Axial slice 52 of 102 of a chest CT (slice 1 is the lowest), reconstructed with the FC01 kernel at 135 kVp; 3.00 mm slice thickness and 414 mm image width.
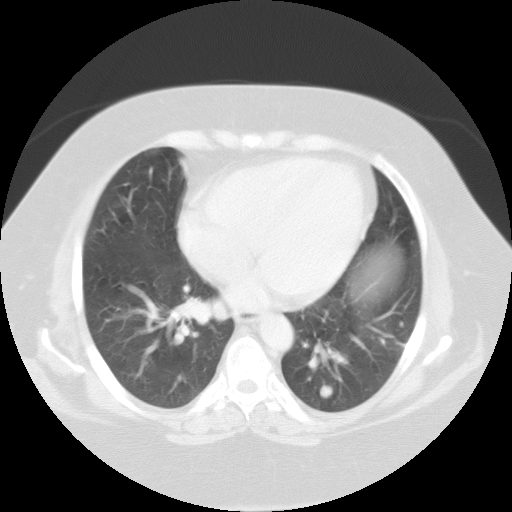
Pulmonary nodule outlined by all four readers; box left=319, top=384, right=333, bottom=399 (the union of the readers' outlines on this slice); longest diameter on this slice 11.5 mm on average over the four outlines (10.8–12.6 mm). Ratings, by the readers' most common answer with dissent counted, for the whole nodule: texture 5/5 (solid), all four readers agreeing; margin 5/5 (circumscribed) from all four readers; sphericity 5/5 (round) from all four readers; calcification absent, all four readers agreeing; internal structure soft tissue from all four readers; most readers (three of four) put subtlety at 5/5, others 3/5 (one); malignancy likelihood 5/5 by three of four readers; the rest gave 2/5 (one). Scale key (1–5): texture non-solid→solid, margin indistinct→circumscribed, sphericity linear→round, subtlety extremely subtle→obvious, malignancy likelihood highly unlikely→highly suspicious of cancer. Box edges are in pixels from the top-left corner of the image.